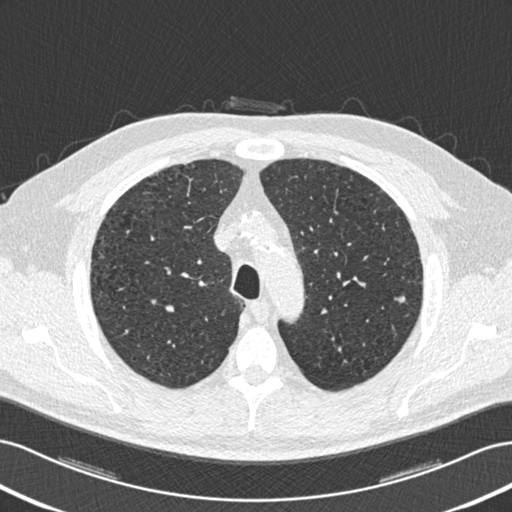
Chest CT, axial plane, 120 kVp, kernel B30f. Slice 402/506 from the bottom of the scan; thickness 0.75 mm; image width 358 mm.
Pulmonary nodule outlined by two of the four readers; box left=394, top=296, right=406, bottom=303 (the union of the readers' outlines on this slice); longest diameter on this slice 6.9 mm on average over the two outlines (5.3–8.5 mm). The readers' prevailing ratings and who disagreed, for the whole nodule: texture 5/5 (solid) from both readers; margin split among the readers: 3/5 (one), 5/5 (circumscribed) (one); sphericity split among the readers: 4/5 (one), 5/5 (round) (one); calcification absent from both readers; internal structure soft tissue from both readers; subtlety split among the readers: 2/5 (one), 3/5 (one); malignancy likelihood split among the readers: 2/5 (one), 3/5 (one). Scale key (1–5): texture non-solid→solid, margin indistinct→circumscribed, sphericity linear→round, subtlety extremely subtle→obvious, malignancy likelihood highly unlikely→highly suspicious of cancer. Box edges are in pixels from the top-left corner of the image.